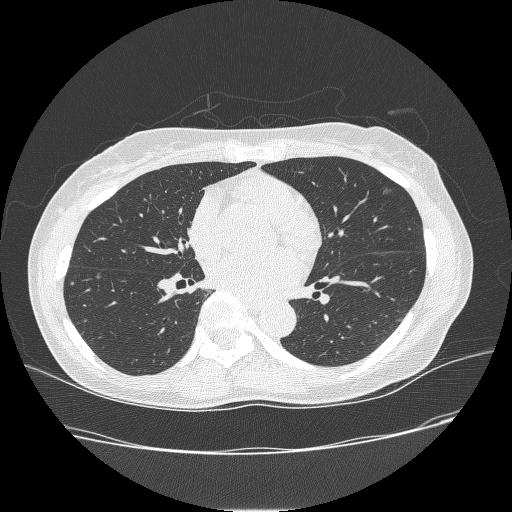
This is axial slice 128 of 238 (slice 1 is the lowest) of a chest CT; the image is 360 mm wide and the slice is 1.25 mm thick. Pulmonary nodule at left=382, top=187, right=392, bottom=195 (box = the union of the readers' outlines on this slice), outlined by all four readers; median longest diameter on this slice 8.0 mm (readers' outlines 6.9–8.2 mm). Median ratings and the readers' spread, for the whole nodule: median texture 1/5 (non-solid) (readers ranged 1/5 (non-solid) to 3/5 (part-solid)); median margin 1/5 (indistinct) (readers ranged 1/5 (indistinct) to 5/5 (circumscribed)); sphericity 4/5 at the median of four readers, spread 3/5 (ovoid) to 5/5 (round); calcification absent, all four readers agreeing; internal structure soft tissue from all four readers; subtlety 3.5/5 at the median of four readers, spread 2–4; median malignancy likelihood 3.5/5 (readers ranged 2–4). Scale key (1–5): texture non-solid→solid, margin indistinct→circumscribed, sphericity linear→round, subtlety extremely subtle→obvious, malignancy likelihood highly unlikely→highly suspicious of cancer. Box edges are in pixels from the top-left corner of the image.
Acquired at 120 kVp and reconstructed with the BONE kernel.